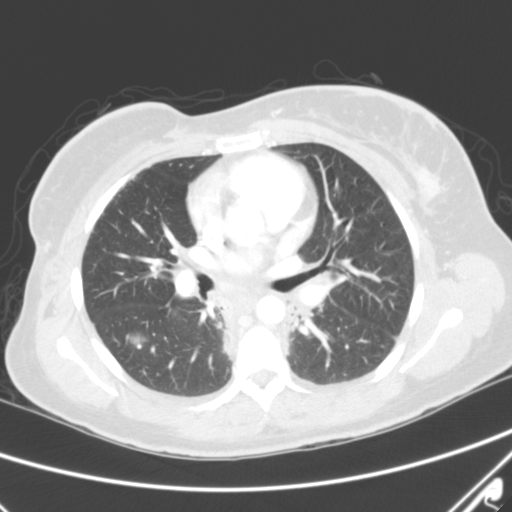
Chest CT, axial plane, 120 kVp, kernel B. Slice 150/263 from the bottom of the scan; thickness 2.00 mm; image width 340 mm.
Pulmonary nodule, outlined two times (the source holds three more outlines, not used). Box on this slice left=129, top=332, right=148, bottom=346, the union of the readers' outlines on this slice; longest diameter on this slice 11.9 mm on average over the two outlines (11.0–12.8 mm). The readers' prevailing ratings and who disagreed, for the whole nodule: texture split among the readers: 1/5 (non-solid) (one), 3/5 (part-solid) (one); margin split among the readers: 2/5 (one), 3/5 (one); sphericity split among the readers: 3/5 (ovoid) (one), 4/5 (one); calcification absent, both readers agreeing; internal structure soft tissue from both readers; subtlety 3/5 from both readers; malignancy likelihood split among the readers: 2/5 (one), 4/5 (one). Scale key (1–5): texture non-solid→solid, margin indistinct→circumscribed, sphericity linear→round, subtlety extremely subtle→obvious, malignancy likelihood highly unlikely→highly suspicious of cancer. Box edges are in pixels from the top-left corner of the image.